One axial slice (50 of 144, counting up from the lowest) of a chest CT acquired at 120 kVp with the STANDARD kernel; the image is 340 mm wide and the slice is 2.50 mm thick.
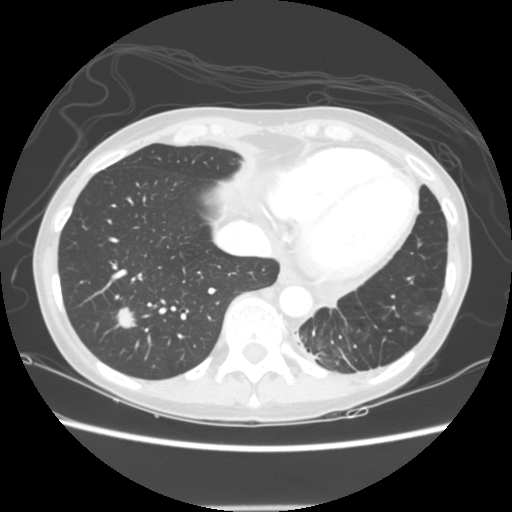
Pulmonary nodule, outlined by all four readers. Box on this slice left=117, top=306, right=136, bottom=329, the union of the readers' outlines on this slice; median longest diameter on this slice 15.6 mm (readers' outlines 15.1–16.4 mm). Ratings, median across the readers with their spread, for the whole nodule: texture 5/5 (solid) from all four readers; median margin 4.5/5 (readers ranged 4/5 to 5/5 (circumscribed)); median sphericity 4/5 (readers ranged 3/5 (ovoid) to 5/5 (round)); calcification absent, all four readers agreeing; internal structure soft tissue from all four readers; subtlety 5/5 from all four readers; median malignancy likelihood 4/5 (readers ranged 3–5). Scale key (1–5): texture non-solid→solid, margin indistinct→circumscribed, sphericity linear→round, subtlety extremely subtle→obvious, malignancy likelihood highly unlikely→highly suspicious of cancer. Box edges are in pixels from the top-left corner of the image.